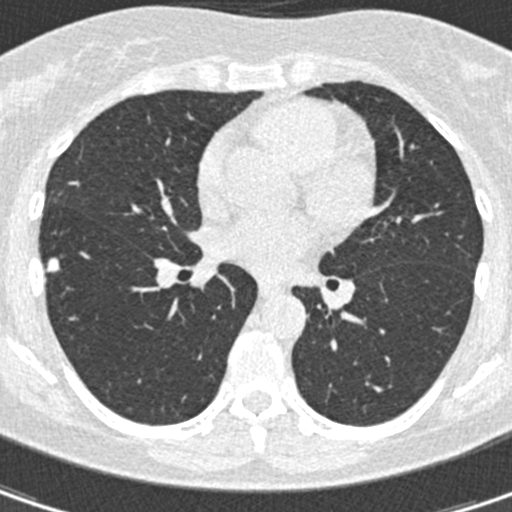
Axial chest CT slice 232 of 441 (counted from the lowest slice); tube voltage 120 kVp, convolution kernel B30f; slices 0.75 mm thick, image width 266 mm.
Pulmonary nodule outlined by three of the four readers; box left=45, top=257, right=61, bottom=273 (the union of the readers' outlines on this slice); longest diameter on this slice 8.9–9.5 mm across the three outlines. Ratings across the readers, for the whole nodule: texture from 4/5 to 5/5 (solid) across the three readers; margin from 4/5 to 5/5 (circumscribed) across the three readers; sphericity from 4/5 to 5/5 (round) across the three readers; calcification: absent (two), solid calcification (one); internal structure soft tissue, all three readers agreeing; subtlety 4–5/5 (the readers disagree); malignancy likelihood rated between 1 and 3 out of 5 by the three readers. Scale key (1–5): texture non-solid→solid, margin indistinct→circumscribed, sphericity linear→round, subtlety extremely subtle→obvious, malignancy likelihood highly unlikely→highly suspicious of cancer. Box edges are in pixels from the top-left corner of the image.